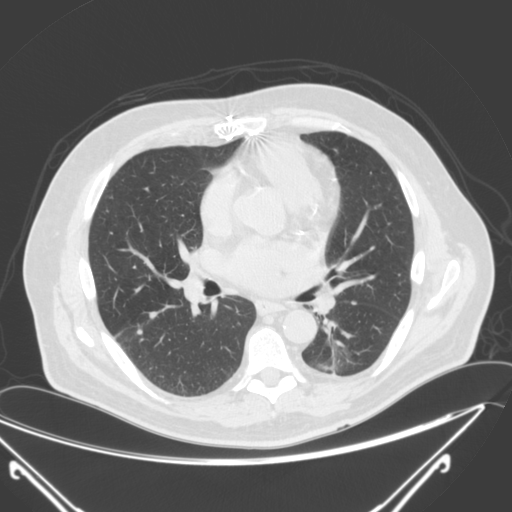
Axial slice 140 of 290 of a chest CT (slice 1 is the lowest), reconstructed with the B kernel at 120 kVp; 2.00 mm slice thickness and 418 mm image width.
Three pulmonary nodules on this slice, listed from the image's left to its right. (1) Pulmonary nodule outlined by three of the four readers; box left=135, top=328, right=143, bottom=335 (the union of the readers' outlines on this slice); the three outlines give a longest diameter on this slice between 5.9 and 6.2 mm. Ratings across the readers, for the whole nodule: texture 5/5 (solid), all three readers agreeing; margin from 4/5 to 5/5 (circumscribed) across the three readers; sphericity from 4/5 to 5/5 (round) across the three readers; calcification absent from all three readers; internal structure soft tissue, all three readers agreeing; subtlety rated between 4 and 5 out of 5 by the three readers; malignancy likelihood rated between 2 and 3 out of 5 by the three readers. (2) Pulmonary nodule, outlined by two of the four readers. Box on this slice left=149, top=312, right=158, bottom=319, the union of the readers' outlines on this slice; median longest diameter on this slice 7.5 mm (readers' outlines 7.5 mm). Median ratings and the readers' spread, for the whole nodule: texture 5/5 (solid) from both readers; margin 5/5 (circumscribed), both readers agreeing; median sphericity 3.5/5 (readers ranged 3/5 (ovoid) to 4/5); calcification absent, both readers agreeing; internal structure soft tissue from both readers; subtlety 4/5 at the median of two readers, spread 3–5; median malignancy likelihood 2.5/5 (readers ranged 2–3). (3) Pulmonary nodule at left=351, top=301, right=357, bottom=306 (box = the union of the readers' outlines on this slice), outlined by all four readers; median longest diameter on this slice 5.2 mm (readers' outlines 3.7–5.9 mm). Median ratings and the readers' spread, for the whole nodule: texture 5/5 (solid) at the median of four readers, spread 4/5 to 5/5 (solid); margin 5/5 (circumscribed) at the median of four readers, spread 4/5 to 5/5 (circumscribed); median sphericity 4/5 (readers ranged 3/5 (ovoid) to 5/5 (round)); calcification absent, all four readers agreeing; internal structure soft tissue from all four readers; subtlety 4.5/5 at the median of four readers, spread 4–5; malignancy likelihood 2.5/5 at the median of four readers, spread 2–3. Scale key (1–5): texture non-solid→solid, margin indistinct→circumscribed, sphericity linear→round, subtlety extremely subtle→obvious, malignancy likelihood highly unlikely→highly suspicious of cancer. Box edges are in pixels from the top-left corner of the image.